Chest CT, axial plane, 120 kVp, kernel STANDARD. Slice 275/449 from the bottom of the scan; thickness 1.25 mm; image width 320 mm.
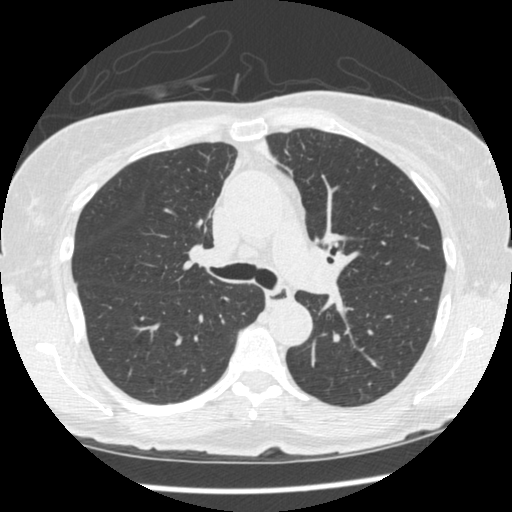
This slice carries no reader outline of a nodule 3 mm or larger.